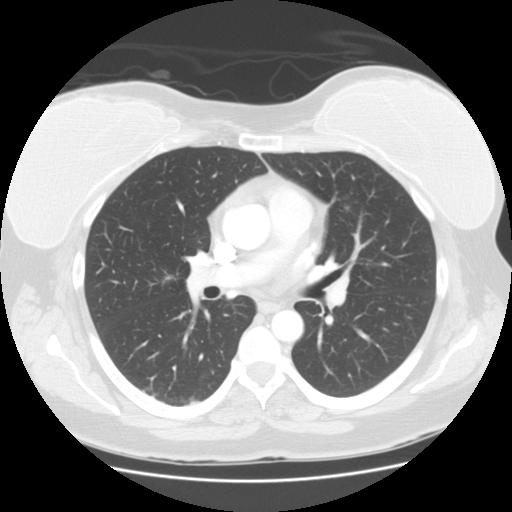
Chest CT, axial plane, 120 kVp, kernel STANDARD. Slice 89/139 from the bottom of the scan; thickness 2.50 mm; image width 360 mm.
Pulmonary nodule, outlined once (the source holds five more outlines, not used). Box on this slice left=344, top=205, right=350, bottom=212, that reader's outline on this slice; longest diameter on this slice 5.1 mm. Ratings by that reader, for the whole nodule: texture 5/5 (solid); margin 5/5 (circumscribed); sphericity 3/5 (ovoid); calcification absent; internal structure soft tissue; subtlety 3/5; malignancy likelihood 2/5. Scale key (1–5): texture non-solid→solid, margin indistinct→circumscribed, sphericity linear→round, subtlety extremely subtle→obvious, malignancy likelihood highly unlikely→highly suspicious of cancer. Box edges are in pixels from the top-left corner of the image.